Axial slice 203 of 368 of a chest CT (slice 1 is the lowest), reconstructed with the B70f kernel at 120 kVp; 2.00 mm slice thickness and 338 mm image width.
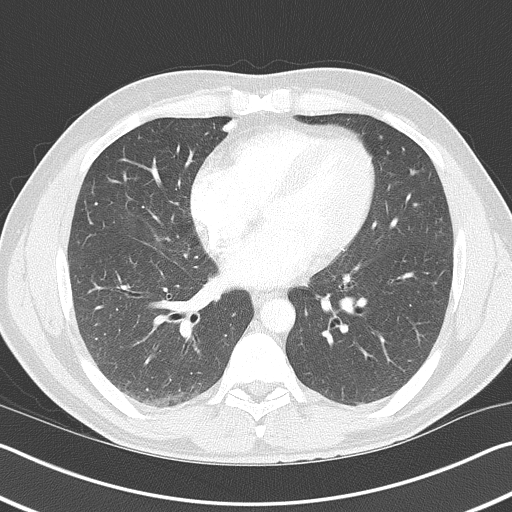
Pulmonary nodule, outlined by one of the four readers. Box on this slice left=222, top=120, right=237, bottom=133, that reader's outline on this slice; longest diameter on this slice 10.8 mm. Ratings by that reader, for the whole nodule: texture 5/5 (solid); margin 5/5 (circumscribed); sphericity 5/5 (round); calcification solid calcification; internal structure soft tissue; subtlety 5/5; malignancy likelihood 1/5. Scale key (1–5): texture non-solid→solid, margin indistinct→circumscribed, sphericity linear→round, subtlety extremely subtle→obvious, malignancy likelihood highly unlikely→highly suspicious of cancer. Box edges are in pixels from the top-left corner of the image.